Chest CT, axial plane, 120 kVp, kernel STANDARD. Slice 109/258 from the bottom of the scan; thickness 1.25 mm; image width 440 mm.
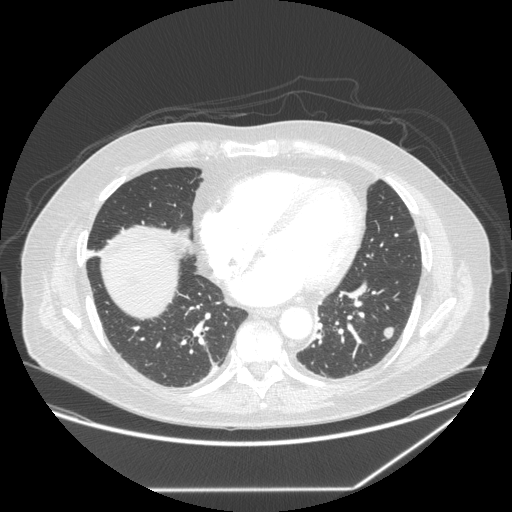
Pulmonary nodule at left=382, top=327, right=395, bottom=339 (box = the union of the readers' outlines on this slice), outlined by all four readers; longest diameter on this slice 11.2 mm on average over the four outlines (10.0–11.5 mm). The readers' prevailing ratings and who disagreed, for the whole nodule: texture 5/5 (solid) from all four readers; margin split among the readers: 4/5 (two), 5/5 (circumscribed) (two); sphericity 5/5 (round) by two of four readers; the rest gave 3/5 (ovoid) (one), 4/5 (one); calcification absent from all four readers; internal structure soft tissue from all four readers; subtlety 5/5 by three of four readers; the rest gave 3/5 (one); malignancy likelihood 5/5 by two of four readers; the rest gave 2/5 (one), 3/5 (one). Scale key (1–5): texture non-solid→solid, margin indistinct→circumscribed, sphericity linear→round, subtlety extremely subtle→obvious, malignancy likelihood highly unlikely→highly suspicious of cancer. Box edges are in pixels from the top-left corner of the image.